One axial slice (239 of 268, counting up from the lowest) of a chest CT acquired at 120 kVp with the BONE kernel; the image is 380 mm wide and the slice is 1.25 mm thick.
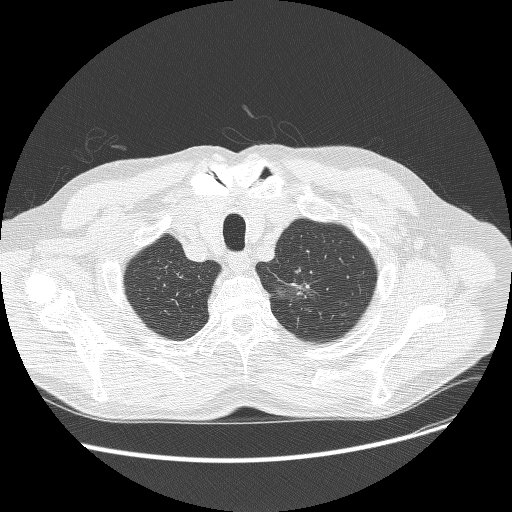
Pulmonary nodule outlined by three of the four readers, two of them on this slice; box left=275, top=282, right=316, bottom=303 (the union of the readers' outlines on this slice); median longest diameter on this slice 29.1 mm (readers' outlines 27.6–30.5 mm). Median ratings and the readers' spread, for the whole nodule: texture 3/5 (part-solid), all three readers agreeing; margin 1/5 (indistinct) from all three readers; median sphericity 3/5 (ovoid) (readers ranged 3/5 (ovoid) to 4/5); calcification absent from all three readers; internal structure soft tissue, all three readers agreeing; subtlety 5/5 at the median of three readers, spread 4–5; malignancy likelihood 4/5 at the median of three readers, spread 4–5. Scale key (1–5): texture non-solid→solid, margin indistinct→circumscribed, sphericity linear→round, subtlety extremely subtle→obvious, malignancy likelihood highly unlikely→highly suspicious of cancer. Box edges are in pixels from the top-left corner of the image.